Chest CT, axial plane, 120 kVp, kernel LUNG. Slice 80/117 from the bottom of the scan; thickness 2.50 mm; image width 460 mm.
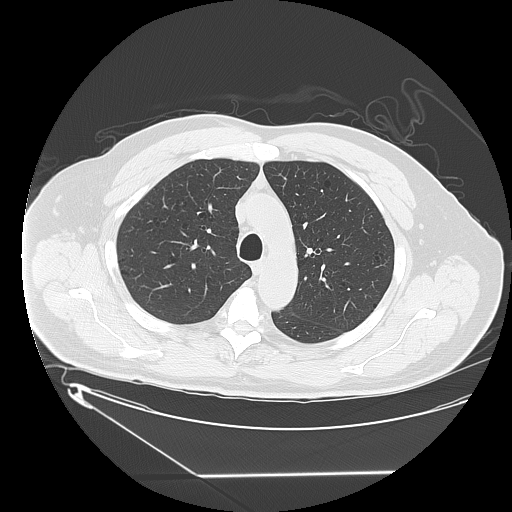
The readers outlined no nodule of 3 mm or more on this slice.